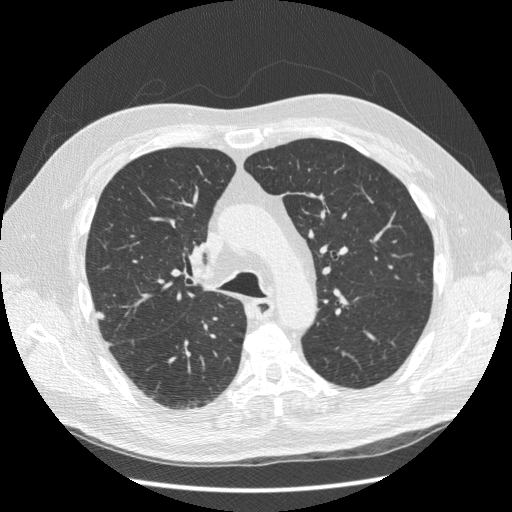
This is axial slice 132 of 216 (slice 1 is the lowest) of a chest CT; the image is 360 mm wide and the slice is 1.25 mm thick. Pulmonary nodule, outlined by three of the four readers. Box on this slice left=96, top=311, right=105, bottom=320, the union of the readers' outlines on this slice; median longest diameter on this slice 7.0 mm (readers' outlines 7.0–8.0 mm). Ratings, median across the readers with their spread, for the whole nodule: texture 5/5 (solid), all three readers agreeing; margin 5/5 (circumscribed) at the median of three readers, spread 4/5 to 5/5 (circumscribed); sphericity 4/5 at the median of three readers, spread 4/5 to 5/5 (round); calcification absent from all three readers; internal structure: soft tissue (two), adipose tissue (one); median subtlety 5/5 (readers ranged 4–5); median malignancy likelihood 2/5 (readers ranged 2–4). Scale key (1–5): texture non-solid→solid, margin indistinct→circumscribed, sphericity linear→round, subtlety extremely subtle→obvious, malignancy likelihood highly unlikely→highly suspicious of cancer. Box edges are in pixels from the top-left corner of the image.
Acquired at 120 kVp and reconstructed with the STANDARD kernel.